Axial slice 54 of 162 of a chest CT (slice 1 is the lowest), reconstructed with the BONE kernel at 120 kVp; 1.25 mm slice thickness and 360 mm image width.
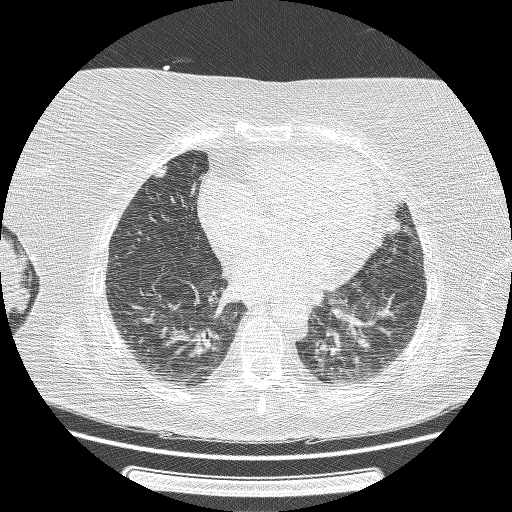
Two pulmonary nodules are outlined on this slice; from the image's left to its right: (1) Pulmonary nodule, outlined by all four readers. Box on this slice left=152, top=165, right=168, bottom=178, the union of the readers' outlines on this slice; the four outlines give a longest diameter on this slice between 10.2 and 12.5 mm. The readers' ratings, as ranges where they differ, for the whole nodule: texture 5/5 (solid), all four readers agreeing; margin 4/5 from all four readers; sphericity from 3/5 (ovoid) to 4/5 across the four readers; calcification: absent (three), solid calcification (one); internal structure soft tissue, all four readers agreeing; subtlety from 4/5 to 5/5 across the four readers; malignancy likelihood from 1/5 to 3/5 across the four readers. (2) Pulmonary nodule, outlined by two of the four readers. Box on this slice left=383, top=214, right=402, bottom=234, the union of the readers' outlines on this slice; the two outlines give a longest diameter on this slice between 11.4 and 16.4 mm. Ratings across the readers, for the whole nodule: texture 5/5 (solid), both readers agreeing; margin from 3/5 to 4/5 across the two readers; sphericity from 3/5 (ovoid) to 4/5 across the two readers; calcification absent, both readers agreeing; internal structure soft tissue from both readers; subtlety 4–5/5 (the readers disagree); malignancy likelihood 3/5 from both readers. Scale key (1–5): texture non-solid→solid, margin indistinct→circumscribed, sphericity linear→round, subtlety extremely subtle→obvious, malignancy likelihood highly unlikely→highly suspicious of cancer. Box edges are in pixels from the top-left corner of the image.